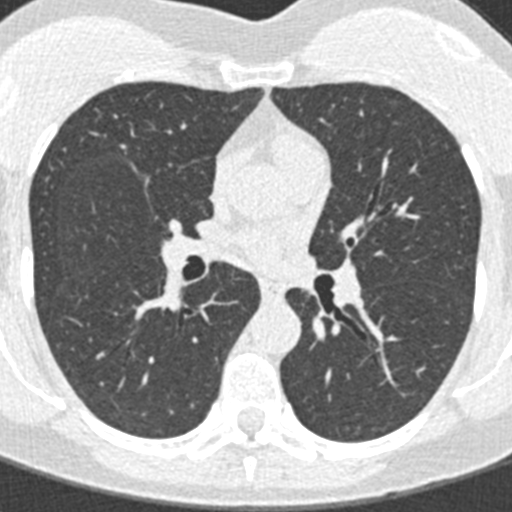
Axial slice 203 of 376 of a chest CT (slice 1 is the lowest), reconstructed with the B30f kernel at 120 kVp; 0.75 mm slice thickness and 236 mm image width.
Pulmonary nodule outlined by three of the four readers, two of them on this slice; box left=121, top=144, right=127, bottom=150 (the union of the readers' outlines on this slice); longest diameter on this slice 2.6 mm on average over the two outlines (2.0–3.3 mm). Ratings, by the readers' most common answer with dissent counted, for the whole nodule: texture 5/5 (solid) from all three readers; most readers (two of three) put margin at 4/5, others 5/5 (circumscribed) (one); sphericity 3/5 (ovoid) by two of three readers; the rest gave 4/5 (one); calcification solid calcification by two of three readers, absent (one); internal structure soft tissue, all three readers agreeing; subtlety split among the readers: 3/5 (one), 4/5 (one), 5/5 (one); malignancy likelihood 1/5 by two of three readers; the rest gave 3/5 (one). Scale key (1–5): texture non-solid→solid, margin indistinct→circumscribed, sphericity linear→round, subtlety extremely subtle→obvious, malignancy likelihood highly unlikely→highly suspicious of cancer. Box edges are in pixels from the top-left corner of the image.